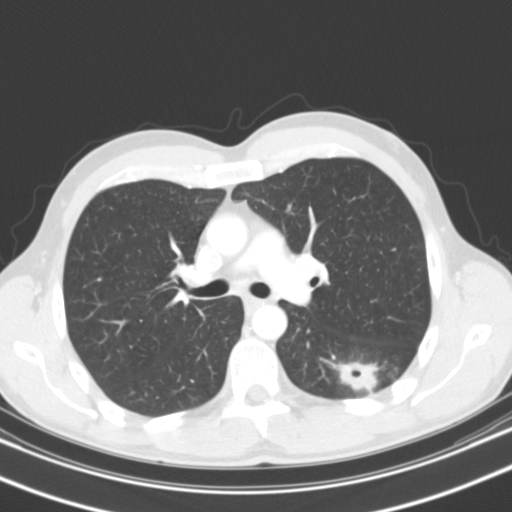
Axial chest CT slice 73 of 119 (counted from the lowest slice); tube voltage 130 kVp, convolution kernel B31s; slices 3.00 mm thick, image width 333 mm.
Pulmonary nodule outlined by all four readers; box left=333, top=361, right=380, bottom=396 (the union of the readers' outlines on this slice); longest diameter on this slice 29.6 mm on average over the four outlines (29.1–30.5 mm). Ratings, by the readers' most common answer with dissent counted, for the whole nodule: most readers (three of four) put texture at 5/5 (solid), others 4/5 (one); margin 4/5 by two of four readers; the rest gave 1/5 (indistinct) (one), 3/5 (one); sphericity 4/5 by two of four readers; the rest gave 3/5 (ovoid) (one), 5/5 (round) (one); calcification absent from all four readers; internal structure soft tissue by three of four readers, air (one); subtlety 5/5 from all four readers; malignancy likelihood 5/5 by two of four readers; the rest gave 2/5 (one), 4/5 (one). Scale key (1–5): texture non-solid→solid, margin indistinct→circumscribed, sphericity linear→round, subtlety extremely subtle→obvious, malignancy likelihood highly unlikely→highly suspicious of cancer. Box edges are in pixels from the top-left corner of the image.